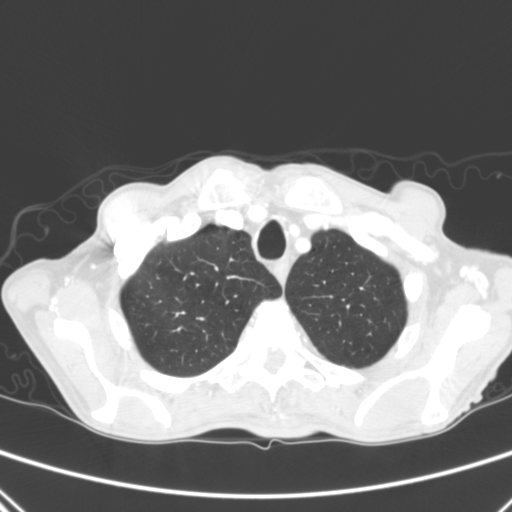
One axial slice (249 of 290, counting up from the lowest) of a chest CT acquired at 120 kVp with the B kernel; the image is 327 mm wide and the slice is 2.00 mm thick.
Pulmonary nodule outlined by one of the four readers; box left=366, top=284, right=371, bottom=288 (that reader's outline on this slice); longest diameter on this slice 3.7 mm. That reader's ratings, for the whole nodule: texture 5/5 (solid); margin 5/5 (circumscribed); sphericity 5/5 (round); calcification absent; internal structure soft tissue; subtlety 5/5; malignancy likelihood 3/5. Scale key (1–5): texture non-solid→solid, margin indistinct→circumscribed, sphericity linear→round, subtlety extremely subtle→obvious, malignancy likelihood highly unlikely→highly suspicious of cancer. Box edges are in pixels from the top-left corner of the image.